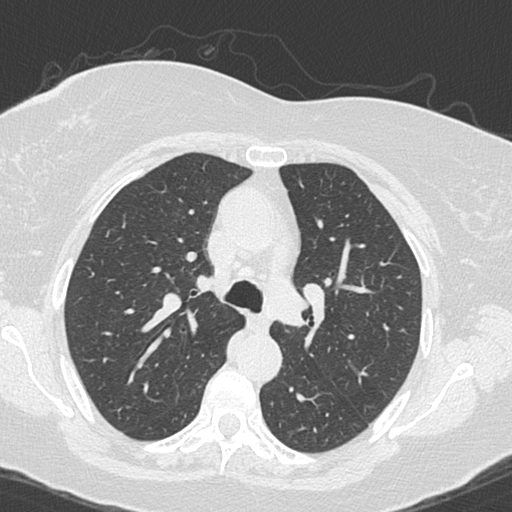
Axial chest CT slice 203 of 300 (counted from the lowest slice); 1.00 mm thick, image width 310 mm. The readers outlined no nodule of 3 mm or more on this slice.
Scan settings: 120 kVp, B45f reconstruction kernel.